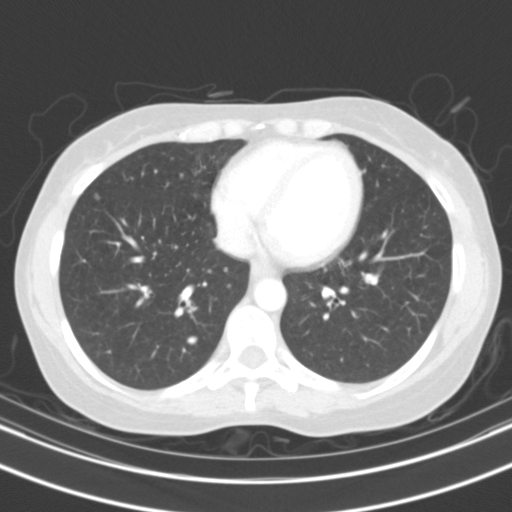
Axial chest CT slice 47 of 108 (counted from the lowest slice); tube voltage 130 kVp, convolution kernel B31s; slices 3.00 mm thick, image width 322 mm.
Two pulmonary nodules on this slice, listed from the image's left to its right. (1) Pulmonary nodule at left=94, top=194, right=99, bottom=200 (box = that reader's outline on this slice), outlined by one of the four readers; longest diameter on this slice 4.5 mm. That reader's ratings, for the whole nodule: texture 5/5 (solid); margin 5/5 (circumscribed); sphericity 4/5; calcification absent; internal structure soft tissue; subtlety 5/5; malignancy likelihood 2/5. (2) Pulmonary nodule, outlined by all four readers. Box on this slice left=187, top=336, right=197, bottom=344, the union of the readers' outlines on this slice; longest diameter on this slice 6.5 mm on average over the four outlines (5.6–7.0 mm). Ratings, by the readers' most common answer with dissent counted, for the whole nodule: texture 5/5 (solid), all four readers agreeing; most readers (three of four) put margin at 5/5 (circumscribed), others 4/5 (one); sphericity 3/5 (ovoid) by two of four readers; the rest gave 4/5 (one), 5/5 (round) (one); calcification solid calcification from all four readers; internal structure soft tissue, all four readers agreeing; subtlety 4/5 by three of four readers; the rest gave 5/5 (one); malignancy likelihood 1/5 from all four readers. Scale key (1–5): texture non-solid→solid, margin indistinct→circumscribed, sphericity linear→round, subtlety extremely subtle→obvious, malignancy likelihood highly unlikely→highly suspicious of cancer. Box edges are in pixels from the top-left corner of the image.